One axial slice (169 of 220, counting up from the lowest) of a chest CT acquired at 120 kVp with the BONE kernel; the image is 306 mm wide and the slice is 1.25 mm thick.
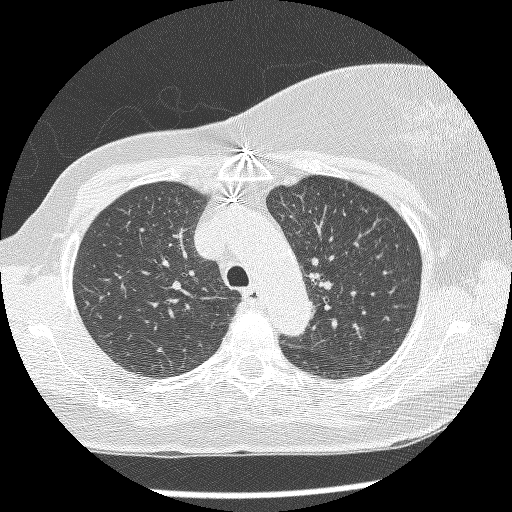
Pulmonary nodule, outlined by one of the four readers. Box on this slice left=85, top=301, right=89, bottom=305, that reader's outline on this slice; longest diameter on this slice 3.4 mm. Ratings by that reader, for the whole nodule: texture 5/5 (solid); margin 5/5 (circumscribed); sphericity 5/5 (round); calcification absent; internal structure soft tissue; subtlety 4/5; malignancy likelihood 1/5. Scale key (1–5): texture non-solid→solid, margin indistinct→circumscribed, sphericity linear→round, subtlety extremely subtle→obvious, malignancy likelihood highly unlikely→highly suspicious of cancer. Box edges are in pixels from the top-left corner of the image.